Axial slice 171 of 298 of a chest CT (slice 1 is the lowest), reconstructed with the B45f kernel at 120 kVp; 1.00 mm slice thickness and 280 mm image width.
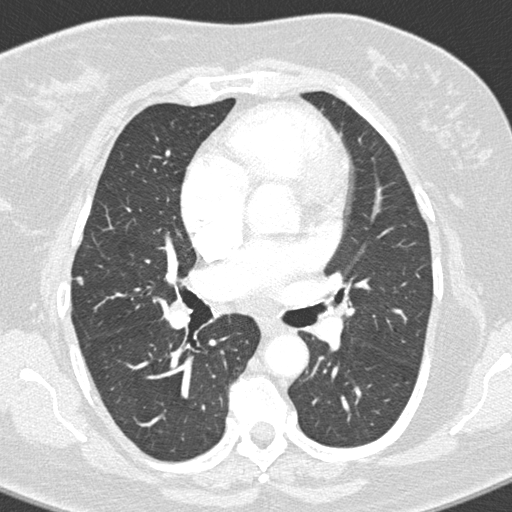
Pulmonary nodule, outlined by three of the four readers. Box on this slice left=73, top=276, right=84, bottom=286, the union of the readers' outlines on this slice; the three outlines give a longest diameter on this slice between 5.5 and 7.1 mm. The readers' ratings, as ranges where they differ, for the whole nodule: texture from 4/5 to 5/5 (solid) across the three readers; margin from 3/5 to 4/5 across the three readers; sphericity from 3/5 (ovoid) to 4/5 across the three readers; calcification absent from all three readers; internal structure soft tissue from all three readers; subtlety 3–4/5 (the readers disagree); malignancy likelihood 2–3/5 (the readers disagree). Scale key (1–5): texture non-solid→solid, margin indistinct→circumscribed, sphericity linear→round, subtlety extremely subtle→obvious, malignancy likelihood highly unlikely→highly suspicious of cancer. Box edges are in pixels from the top-left corner of the image.